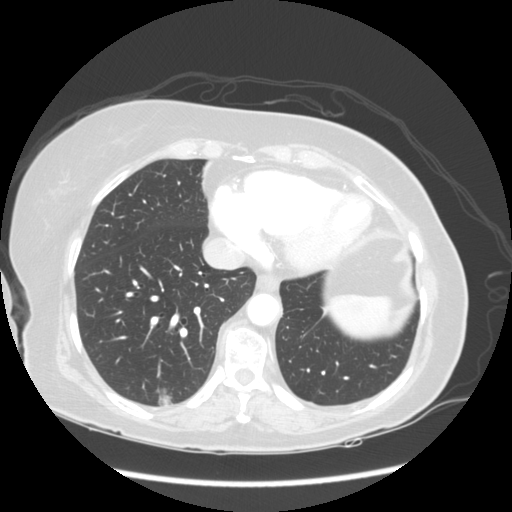
Axial chest CT slice 65 of 141 (counted from the lowest slice); tube voltage 120 kVp, convolution kernel STANDARD; slices 2.50 mm thick, image width 360 mm.
Pulmonary nodule at left=154, top=387, right=173, bottom=407 (box = the union of the readers' outlines on this slice), outlined by all four readers; longest diameter on this slice 11.4–14.5 mm across the four outlines. Ratings across the readers, for the whole nodule: texture 5/5 (solid) from all four readers; margin from 2/5 to 4/5 across the four readers; sphericity from 3/5 (ovoid) to 5/5 (round) across the four readers; calcification absent from all four readers; internal structure soft tissue, all four readers agreeing; subtlety 5/5, all four readers agreeing; malignancy likelihood 5/5, all four readers agreeing. Scale key (1–5): texture non-solid→solid, margin indistinct→circumscribed, sphericity linear→round, subtlety extremely subtle→obvious, malignancy likelihood highly unlikely→highly suspicious of cancer. Box edges are in pixels from the top-left corner of the image.